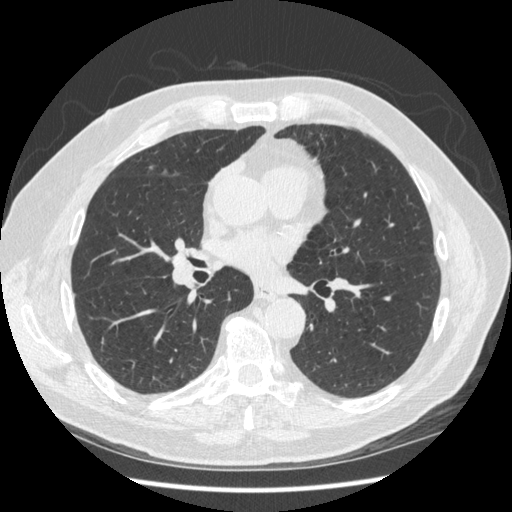
Chest CT, axial plane, 120 kVp, kernel STANDARD. Slice 228/477 from the bottom of the scan; thickness 1.25 mm; image width 360 mm.
Pulmonary nodule, outlined by two of the four readers. Box on this slice left=149, top=165, right=154, bottom=170, the union of the readers' outlines on this slice; the two outlines give a longest diameter on this slice between 4.0 and 4.1 mm. Ratings across the readers, for the whole nodule: texture 5/5 (solid) from both readers; margin from 4/5 to 5/5 (circumscribed) across the two readers; sphericity from 2/5 to 5/5 (round) across the two readers; calcification absent from both readers; internal structure soft tissue, both readers agreeing; subtlety 3/5, both readers agreeing; malignancy likelihood rated between 2 and 3 out of 5 by the two readers. Scale key (1–5): texture non-solid→solid, margin indistinct→circumscribed, sphericity linear→round, subtlety extremely subtle→obvious, malignancy likelihood highly unlikely→highly suspicious of cancer. Box edges are in pixels from the top-left corner of the image.